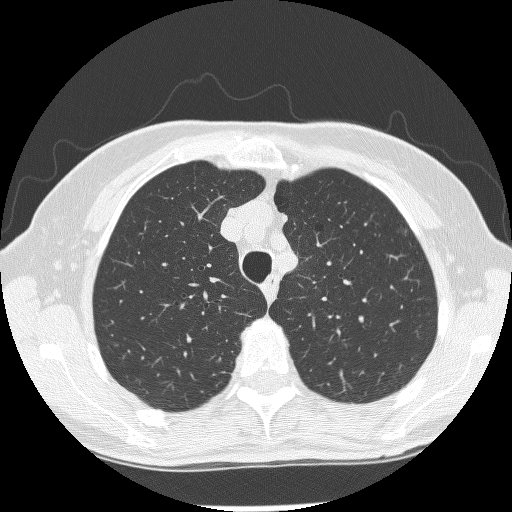
Axial chest CT slice 195 of 245 (counted from the lowest slice); tube voltage 120 kVp, convolution kernel BONE; slices 1.25 mm thick, image width 303 mm.
Pulmonary nodule at left=396, top=224, right=409, bottom=237 (box = that reader's outline on this slice), outlined by one of the four readers; longest diameter on this slice 8.2 mm. That reader's ratings, for the whole nodule: texture 1/5 (non-solid); margin 2/5; sphericity 3/5 (ovoid); calcification absent; internal structure soft tissue; subtlety 1/5; malignancy likelihood 2/5. Scale key (1–5): texture non-solid→solid, margin indistinct→circumscribed, sphericity linear→round, subtlety extremely subtle→obvious, malignancy likelihood highly unlikely→highly suspicious of cancer. Box edges are in pixels from the top-left corner of the image.